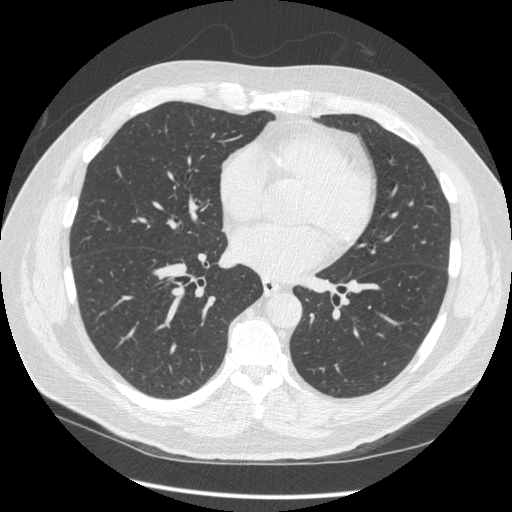
Chest CT, axial plane, 120 kVp, kernel STANDARD. Slice 211/484 from the bottom of the scan; thickness 1.25 mm; image width 390 mm.
No nodule of 3 mm or larger was outlined by any of the four readers on this slice.